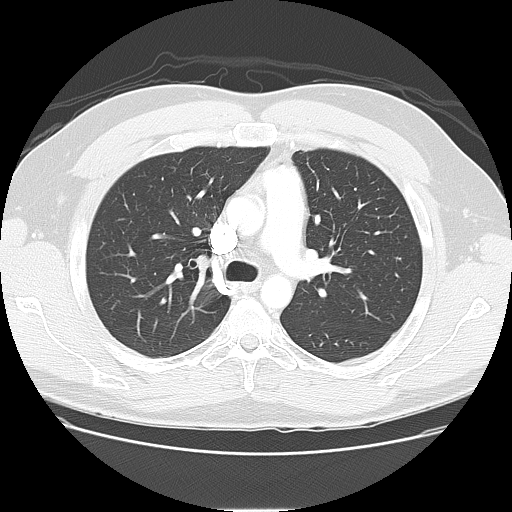
Axial chest CT slice 92 of 133 (counted from the lowest slice); tube voltage 120 kVp, convolution kernel LUNG; slices 2.50 mm thick, image width 370 mm.
This slice carries no reader outline of a nodule 3 mm or larger.